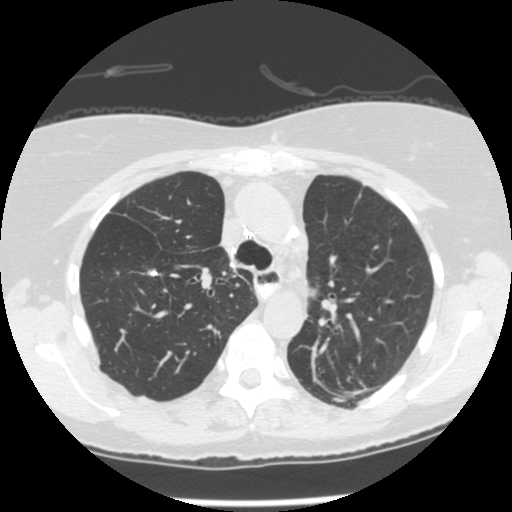
Axial slice 156 of 241 of a chest CT (slice 1 is the lowest), reconstructed with the STANDARD kernel at 120 kVp; 1.25 mm slice thickness and 312 mm image width.
Pulmonary nodule outlined by three of the four readers; box left=148, top=269, right=159, bottom=277 (the union of the readers' outlines on this slice); longest diameter on this slice 5.8–6.9 mm across the three outlines. Ratings across the readers, for the whole nodule: texture 5/5 (solid) from all three readers; margin from 4/5 to 5/5 (circumscribed) across the three readers; sphericity from 3/5 (ovoid) to 4/5 across the three readers; calcification: solid calcification (two), absent (one); internal structure soft tissue from all three readers; subtlety rated between 3 and 5 out of 5 by the three readers; malignancy likelihood from 1/5 to 2/5 across the three readers. Scale key (1–5): texture non-solid→solid, margin indistinct→circumscribed, sphericity linear→round, subtlety extremely subtle→obvious, malignancy likelihood highly unlikely→highly suspicious of cancer. Box edges are in pixels from the top-left corner of the image.